Axial chest CT slice 208 of 264 (counted from the lowest slice); tube voltage 120 kVp, convolution kernel BONE; slices 1.25 mm thick, image width 360 mm.
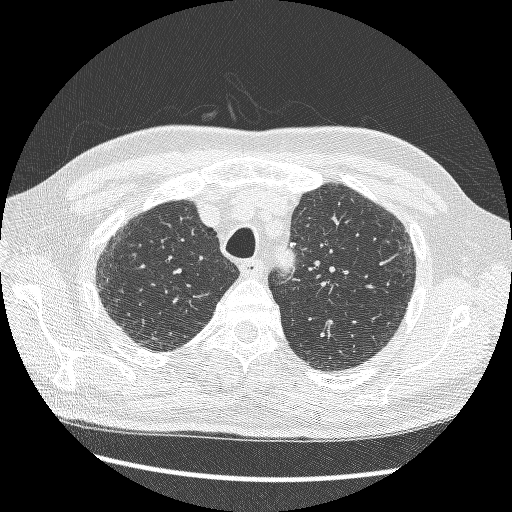
Pulmonary nodule, outlined by all four readers. Box on this slice left=289, top=242, right=296, bottom=248, the union of the readers' outlines on this slice; longest diameter on this slice 5.0 mm on average over the four outlines (4.7–5.5 mm). Ratings, by the readers' most common answer with dissent counted, for the whole nodule: texture 5/5 (solid) from all four readers; margin 5/5 (circumscribed), all four readers agreeing; sphericity split among the readers: 2/5 (two), 3/5 (ovoid) (two); calcification solid calcification from all four readers; internal structure soft tissue, all four readers agreeing; subtlety 3/5 by two of four readers; the rest gave 2/5 (one), 5/5 (one); malignancy likelihood 1/5, all four readers agreeing. Scale key (1–5): texture non-solid→solid, margin indistinct→circumscribed, sphericity linear→round, subtlety extremely subtle→obvious, malignancy likelihood highly unlikely→highly suspicious of cancer. Box edges are in pixels from the top-left corner of the image.